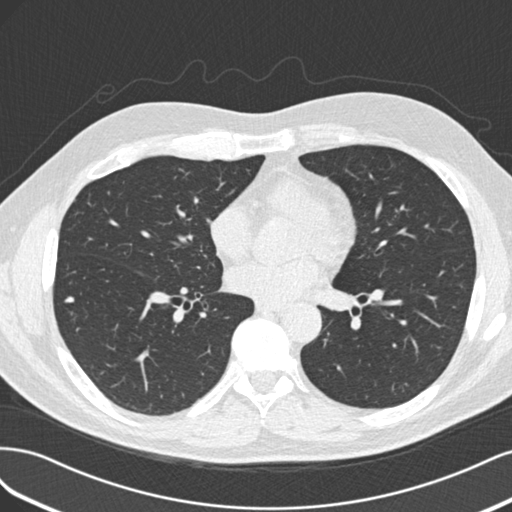
One axial slice (92 of 193, counting up from the lowest) of a chest CT acquired at 120 kVp with the B30f kernel; the image is 360 mm wide and the slice is 2.00 mm thick.
Pulmonary nodule, outlined by three of the four readers. Box on this slice left=63, top=296, right=76, bottom=304, the union of the readers' outlines on this slice; the three outlines give a longest diameter on this slice between 7.6 and 9.2 mm. Ratings across the readers, for the whole nodule: texture from 4/5 to 5/5 (solid) across the three readers; margin from 4/5 to 5/5 (circumscribed) across the three readers; sphericity from 3/5 (ovoid) to 4/5 across the three readers; calcification absent, all three readers agreeing; internal structure soft tissue, all three readers agreeing; subtlety 3–4/5 (the readers disagree); malignancy likelihood 3/5, all three readers agreeing. Scale key (1–5): texture non-solid→solid, margin indistinct→circumscribed, sphericity linear→round, subtlety extremely subtle→obvious, malignancy likelihood highly unlikely→highly suspicious of cancer. Box edges are in pixels from the top-left corner of the image.